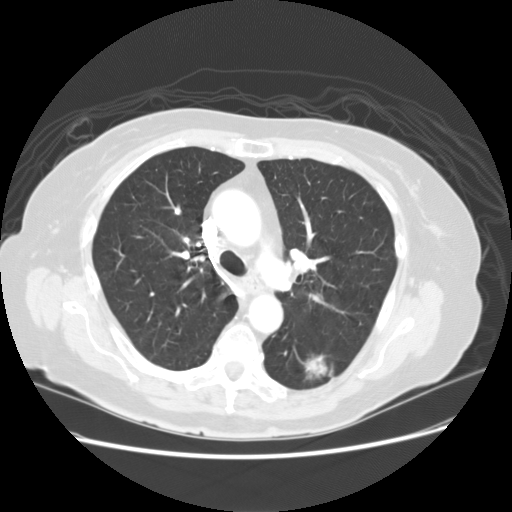
Axial chest CT slice 94 of 133 (counted from the lowest slice); 2.50 mm thick, image width 360 mm. Pulmonary nodule, outlined by all four readers. Box on this slice left=303, top=352, right=333, bottom=384, the union of the readers' outlines on this slice; median longest diameter on this slice 22.2 mm (readers' outlines 18.0–25.0 mm). Median ratings and the readers' spread, for the whole nodule: texture 5/5 (solid) at the median of four readers, spread 4/5 to 5/5 (solid); margin 3.5/5 at the median of four readers, spread 2/5 to 4/5; median sphericity 3.5/5 (readers ranged 3/5 (ovoid) to 5/5 (round)); calcification absent from all four readers; internal structure soft tissue from all four readers; subtlety 5/5, all four readers agreeing; malignancy likelihood 5/5 at the median of four readers, spread 4–5. Scale key (1–5): texture non-solid→solid, margin indistinct→circumscribed, sphericity linear→round, subtlety extremely subtle→obvious, malignancy likelihood highly unlikely→highly suspicious of cancer. Box edges are in pixels from the top-left corner of the image.
Acquired at 120 kVp and reconstructed with the STANDARD kernel.